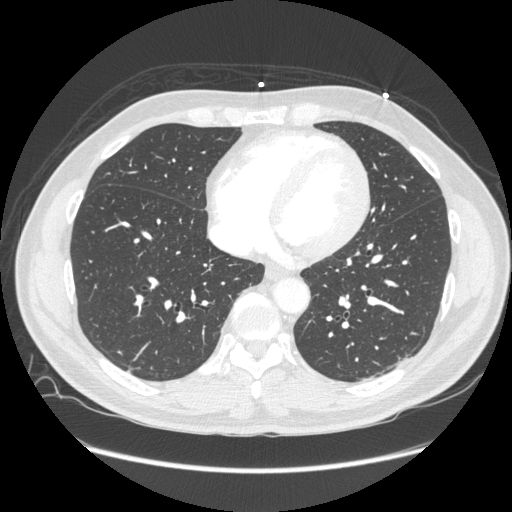
This is axial slice 83 of 261 (slice 1 is the lowest) of a chest CT; the image is 400 mm wide and the slice is 1.25 mm thick. No nodule 3 mm or larger was outlined here by any reader.
Tube voltage 120 kVp; convolution kernel STANDARD.